Axial slice 415 of 481 of a chest CT (slice 1 is the lowest), reconstructed with the STANDARD kernel at 120 kVp; 1.25 mm slice thickness and 380 mm image width.
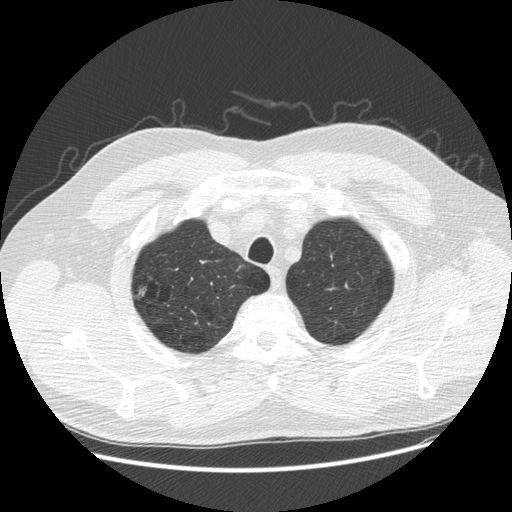
Pulmonary nodule at left=137, top=284, right=145, bottom=298 (box = the one reader's outline on this slice), outlined by two of the four readers, one of them on this slice; longest diameter on this slice 11.3 mm. Ratings, by the readers' most common answer with dissent counted, for the whole nodule: texture 1/5 (non-solid), both readers agreeing; margin split among the readers: 1/5 (indistinct) (one), 2/5 (one); sphericity split among the readers: 3/5 (ovoid) (one), 5/5 (round) (one); calcification absent, both readers agreeing; internal structure soft tissue from both readers; subtlety split among the readers: 1/5 (one), 2/5 (one); malignancy likelihood split among the readers: 2/5 (one), 4/5 (one). Scale key (1–5): texture non-solid→solid, margin indistinct→circumscribed, sphericity linear→round, subtlety extremely subtle→obvious, malignancy likelihood highly unlikely→highly suspicious of cancer. Box edges are in pixels from the top-left corner of the image.